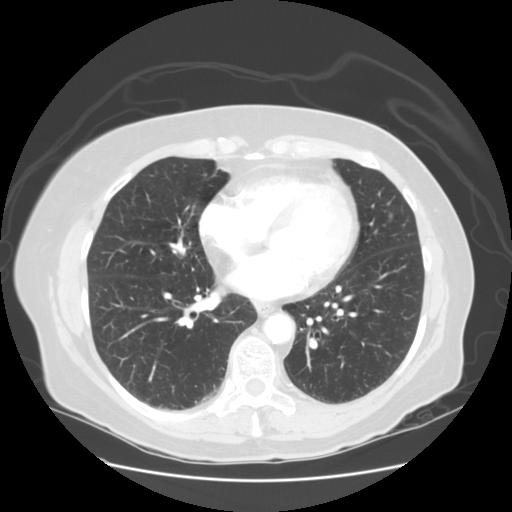
Axial chest CT slice 55 of 128 (counted from the lowest slice); tube voltage 120 kVp, convolution kernel STANDARD; slices 2.50 mm thick, image width 380 mm.
Pulmonary nodule at left=388, top=213, right=393, bottom=219 (box = the union of the readers' outlines on this slice), outlined by all four readers; median longest diameter on this slice 4.3 mm (readers' outlines 1.0–5.0 mm). Ratings, median across the readers with their spread, for the whole nodule: median texture 5/5 (solid) (readers ranged 3/5 (part-solid) to 5/5 (solid)); median margin 4.5/5 (readers ranged 2/5 to 5/5 (circumscribed)); median sphericity 4.5/5 (readers ranged 3/5 (ovoid) to 5/5 (round)); calcification absent from all four readers; internal structure soft tissue from all four readers; subtlety 3/5 at the median of four readers, spread 3–4; median malignancy likelihood 2.5/5 (readers ranged 2–3). Scale key (1–5): texture non-solid→solid, margin indistinct→circumscribed, sphericity linear→round, subtlety extremely subtle→obvious, malignancy likelihood highly unlikely→highly suspicious of cancer. Box edges are in pixels from the top-left corner of the image.